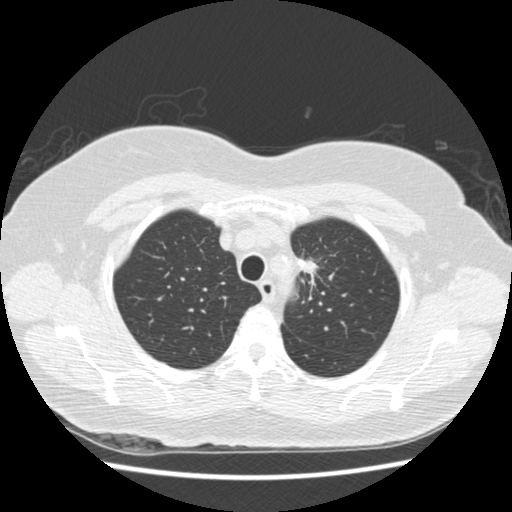
Chest CT, axial plane, 120 kVp, kernel STANDARD. Slice 355/445 from the bottom of the scan; thickness 1.25 mm; image width 330 mm.
Pulmonary nodule, outlined by one of the four readers. Box on this slice left=298, top=259, right=318, bottom=282, that reader's outline on this slice; longest diameter on this slice 17.7 mm. Ratings by that reader, for the whole nodule: texture 5/5 (solid); margin 2/5; sphericity 2/5; calcification absent; internal structure soft tissue; subtlety 5/5; malignancy likelihood 4/5. Scale key (1–5): texture non-solid→solid, margin indistinct→circumscribed, sphericity linear→round, subtlety extremely subtle→obvious, malignancy likelihood highly unlikely→highly suspicious of cancer. Box edges are in pixels from the top-left corner of the image.